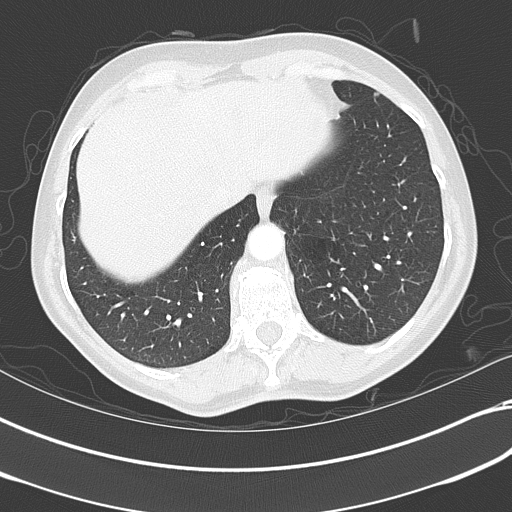
Axial chest CT slice 113 of 351 (counted from the lowest slice); tube voltage 120 kVp, convolution kernel B70f; slices 2.00 mm thick, image width 329 mm.
Pulmonary nodule, outlined by one of the four readers. Box on this slice left=374, top=93, right=379, bottom=96, that reader's outline on this slice; longest diameter on this slice 3.7 mm. That reader's ratings, for the whole nodule: texture 5/5 (solid); margin 5/5 (circumscribed); sphericity 3/5 (ovoid); calcification absent; internal structure soft tissue; subtlety 2/5; malignancy likelihood 2/5. Scale key (1–5): texture non-solid→solid, margin indistinct→circumscribed, sphericity linear→round, subtlety extremely subtle→obvious, malignancy likelihood highly unlikely→highly suspicious of cancer. Box edges are in pixels from the top-left corner of the image.